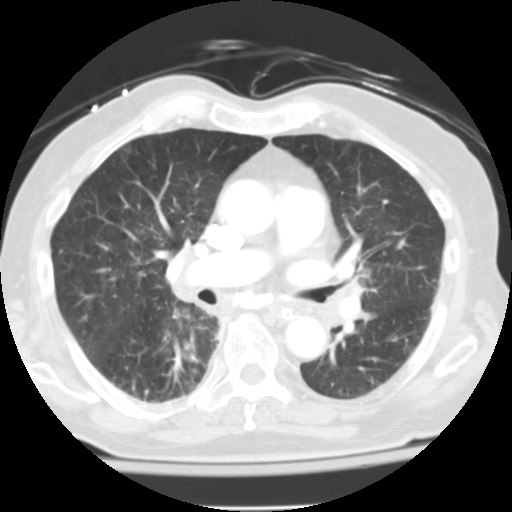
Chest CT, axial plane, 135 kVp, kernel FC10. Slice 77/125 from the bottom of the scan; thickness 3.00 mm; image width 322 mm.
No nodule 3 mm or larger was outlined here by any reader.